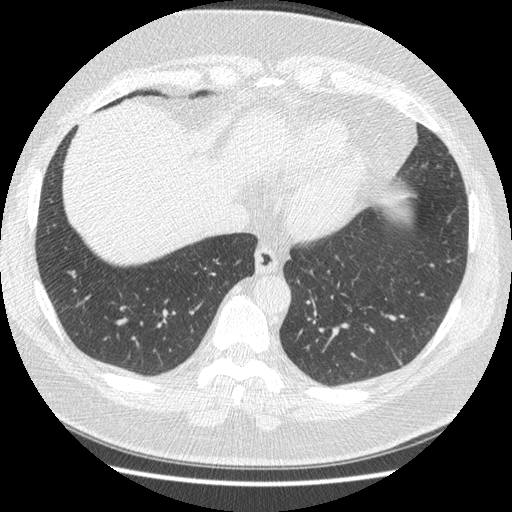
Axial chest CT slice 86 of 421 (counted from the lowest slice); 1.25 mm thick, image width 360 mm. Pulmonary nodule outlined four times (the source holds four more outlines, not used), one of them on this slice; box left=397, top=359, right=402, bottom=365 (the one reader's outline on this slice); longest diameter on this slice 5.5 mm. Ratings, median across the readers with their spread, for the whole nodule: texture 5/5 (solid) at the median of four readers, spread 4/5 to 5/5 (solid); median margin 4/5 (readers ranged 3/5 to 4/5); sphericity 2.5/5 at the median of four readers, spread 2/5 to 4/5; calcification absent, all four readers agreeing; internal structure soft tissue from all four readers; median subtlety 5/5 (readers ranged 4–5); malignancy likelihood 3.5/5 at the median of four readers, spread 2–5. Scale key (1–5): texture non-solid→solid, margin indistinct→circumscribed, sphericity linear→round, subtlety extremely subtle→obvious, malignancy likelihood highly unlikely→highly suspicious of cancer. Box edges are in pixels from the top-left corner of the image.
Scan settings: 120 kVp, STANDARD reconstruction kernel.